Axial slice 241 of 369 of a chest CT (slice 1 is the lowest), reconstructed with the STANDARD kernel at 120 kVp; 1.25 mm slice thickness and 360 mm image width.
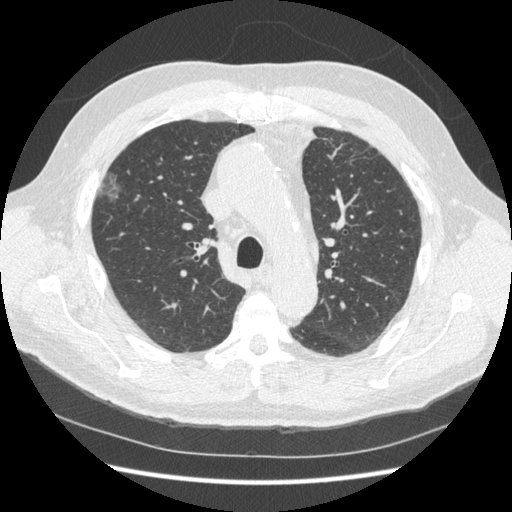
Pulmonary nodule, outlined by one of the four readers. Box on this slice left=98, top=172, right=123, bottom=204, that reader's outline on this slice; longest diameter on this slice 23.0 mm. Ratings by that reader, for the whole nodule: texture 1/5 (non-solid); margin 1/5 (indistinct); sphericity 3/5 (ovoid); calcification absent; internal structure soft tissue; subtlety 3/5; malignancy likelihood 3/5. Scale key (1–5): texture non-solid→solid, margin indistinct→circumscribed, sphericity linear→round, subtlety extremely subtle→obvious, malignancy likelihood highly unlikely→highly suspicious of cancer. Box edges are in pixels from the top-left corner of the image.